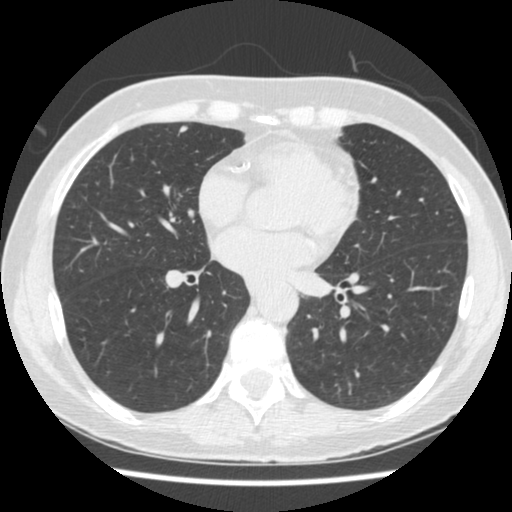
Axial slice 217 of 481 of a chest CT (slice 1 is the lowest), reconstructed with the STANDARD kernel at 120 kVp; 1.25 mm slice thickness and 310 mm image width.
Pulmonary nodule outlined by all four readers; box left=179, top=126, right=188, bottom=133 (the union of the readers' outlines on this slice); the four outlines give a longest diameter on this slice between 4.4 and 6.2 mm. Ratings across the readers, for the whole nodule: texture from 4/5 to 5/5 (solid) across the four readers; margin from 4/5 to 5/5 (circumscribed) across the four readers; sphericity from 3/5 (ovoid) to 5/5 (round) across the four readers; calcification absent from all four readers; internal structure soft tissue from all four readers; subtlety from 3/5 to 5/5 across the four readers; malignancy likelihood 2–3/5 (the readers disagree). Scale key (1–5): texture non-solid→solid, margin indistinct→circumscribed, sphericity linear→round, subtlety extremely subtle→obvious, malignancy likelihood highly unlikely→highly suspicious of cancer. Box edges are in pixels from the top-left corner of the image.